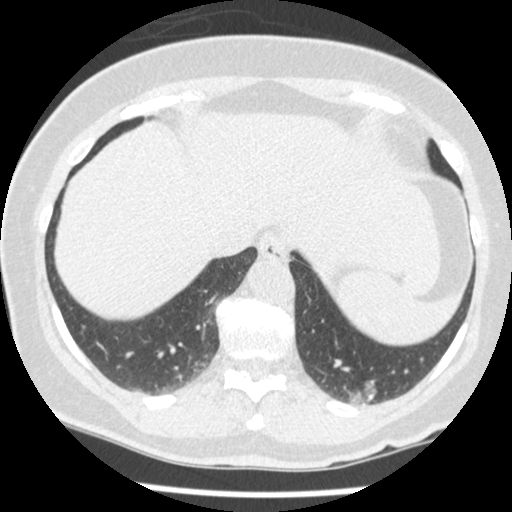
One axial slice (113 of 465, counting up from the lowest) of a chest CT acquired at 120 kVp with the STANDARD kernel; the image is 300 mm wide and the slice is 1.25 mm thick.
Pulmonary nodule at left=364, top=380, right=376, bottom=401 (box = the union of the readers' outlines on this slice), outlined by all four readers, three of them on this slice; the three outlines give a longest diameter on this slice between 4.7 and 12.2 mm. Ratings across the readers, for the whole nodule: texture 5/5 (solid) from all four readers; margin from 3/5 to 5/5 (circumscribed) across the four readers; sphericity from 3/5 (ovoid) to 4/5 across the four readers; calcification: absent (two), solid calcification (one), central calcification (one); internal structure soft tissue from all four readers; subtlety 5/5, all four readers agreeing; malignancy likelihood 1–5/5 (the readers disagree). Scale key (1–5): texture non-solid→solid, margin indistinct→circumscribed, sphericity linear→round, subtlety extremely subtle→obvious, malignancy likelihood highly unlikely→highly suspicious of cancer. Box edges are in pixels from the top-left corner of the image.